Axial slice 90 of 214 of a chest CT (slice 1 is the lowest), reconstructed with the LUNG kernel at 120 kVp; 1.25 mm slice thickness and 420 mm image width.
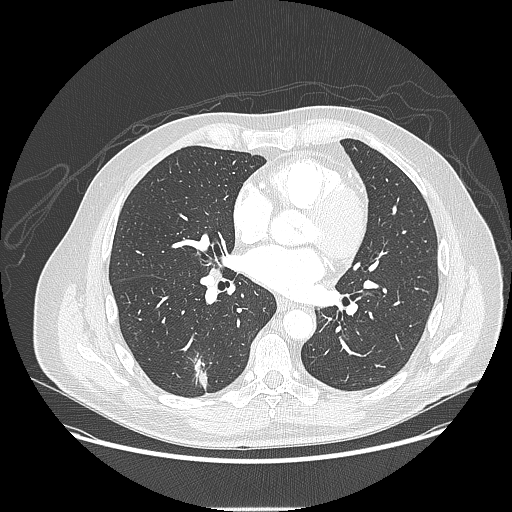
Pulmonary nodule, outlined by all four readers, three of them on this slice. Box on this slice left=195, top=359, right=208, bottom=387, the union of the readers' outlines on this slice; longest diameter on this slice 13.0–21.9 mm across the three outlines. The readers' ratings, as ranges where they differ, for the whole nodule: texture from 4/5 to 5/5 (solid) across the four readers; margin from 1/5 (indistinct) to 4/5 across the four readers; sphericity from 2/5 to 3/5 (ovoid) across the four readers; calcification absent from all four readers; internal structure soft tissue from all four readers; subtlety 4–5/5 (the readers disagree); malignancy likelihood rated between 3 and 4 out of 5 by the four readers. Scale key (1–5): texture non-solid→solid, margin indistinct→circumscribed, sphericity linear→round, subtlety extremely subtle→obvious, malignancy likelihood highly unlikely→highly suspicious of cancer. Box edges are in pixels from the top-left corner of the image.